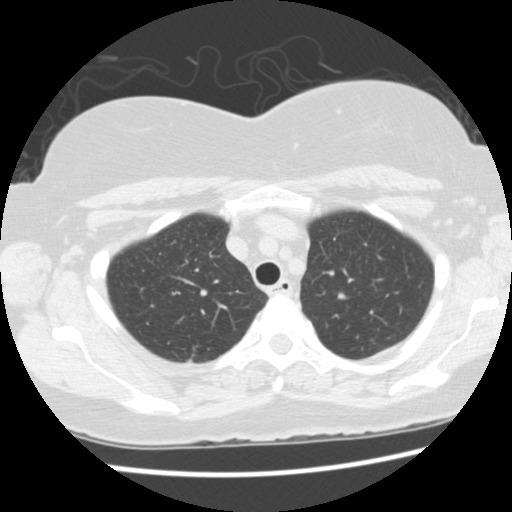
One axial slice (114 of 145, counting up from the lowest) of a chest CT acquired at 120 kVp with the STANDARD kernel; the image is 320 mm wide and the slice is 2.50 mm thick.
Pulmonary nodule outlined by one of the four readers; box left=186, top=359, right=193, bottom=363 (that reader's outline on this slice); longest diameter on this slice 4.8 mm. That reader's ratings, for the whole nodule: texture 5/5 (solid); margin 5/5 (circumscribed); sphericity 3/5 (ovoid); calcification absent; internal structure soft tissue; subtlety 5/5; malignancy likelihood 3/5. Scale key (1–5): texture non-solid→solid, margin indistinct→circumscribed, sphericity linear→round, subtlety extremely subtle→obvious, malignancy likelihood highly unlikely→highly suspicious of cancer. Box edges are in pixels from the top-left corner of the image.